Chest CT, axial plane, 120 kVp, kernel B. Slice 208/315 from the bottom of the scan; thickness 2.00 mm; image width 425 mm.
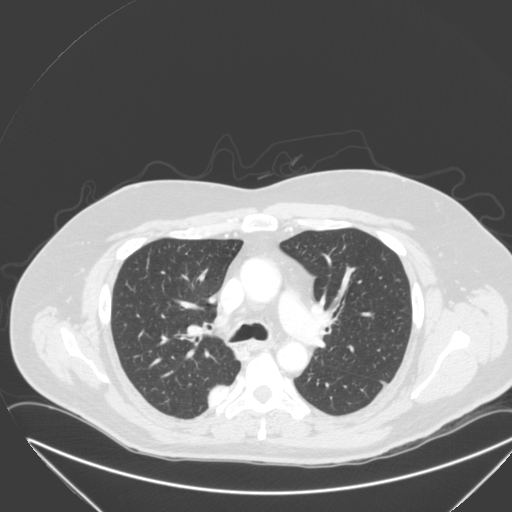
Pulmonary nodule outlined by one of the four readers; box left=209, top=386, right=228, bottom=406 (that reader's outline on this slice); longest diameter on this slice 22.3 mm. Ratings by that reader, for the whole nodule: texture 5/5 (solid); margin 4/5; sphericity 2/5; calcification absent; internal structure soft tissue; subtlety 5/5; malignancy likelihood 4/5. Scale key (1–5): texture non-solid→solid, margin indistinct→circumscribed, sphericity linear→round, subtlety extremely subtle→obvious, malignancy likelihood highly unlikely→highly suspicious of cancer. Box edges are in pixels from the top-left corner of the image.